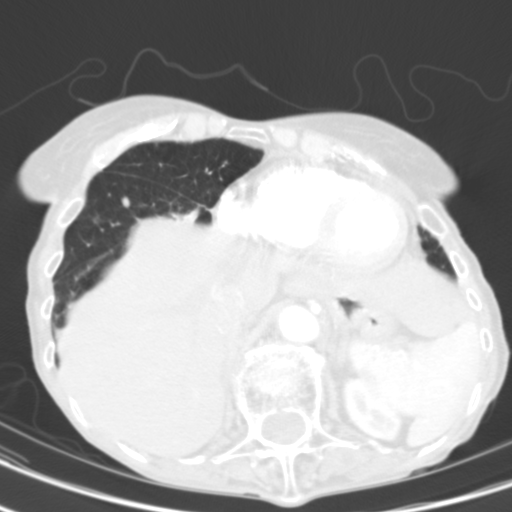
Axial slice 27 of 104 of a chest CT (slice 1 is the lowest), reconstructed with the B31s kernel at 130 kVp; 3.00 mm slice thickness and 272 mm image width.
Pulmonary nodule, outlined by three of the four readers. Box on this slice left=121, top=196, right=131, bottom=209, the union of the readers' outlines on this slice; longest diameter on this slice 6.2–7.2 mm across the three outlines. Ratings across the readers, for the whole nodule: texture 5/5 (solid) from all three readers; margin from 2/5 to 5/5 (circumscribed) across the three readers; sphericity from 2/5 to 5/5 (round) across the three readers; calcification absent, all three readers agreeing; internal structure soft tissue, all three readers agreeing; subtlety 4–5/5 (the readers disagree); malignancy likelihood rated between 1 and 3 out of 5 by the three readers. Scale key (1–5): texture non-solid→solid, margin indistinct→circumscribed, sphericity linear→round, subtlety extremely subtle→obvious, malignancy likelihood highly unlikely→highly suspicious of cancer. Box edges are in pixels from the top-left corner of the image.